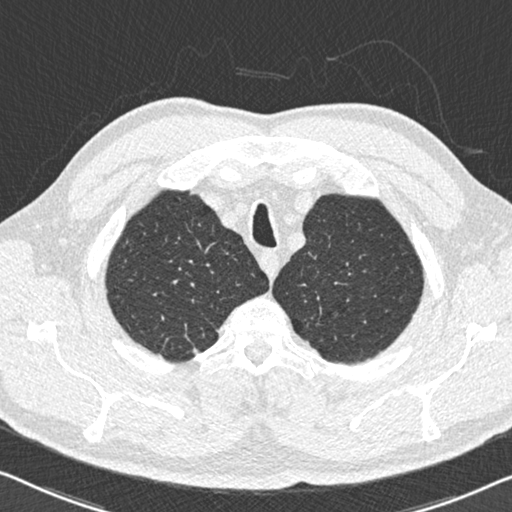
Chest CT, axial plane, 120 kVp, kernel B30f. Slice 499/558 from the bottom of the scan; thickness 0.75 mm; image width 332 mm.
Pulmonary nodule outlined by all four readers, two of them on this slice; box left=193, top=347, right=199, bottom=355 (the union of the readers' outlines on this slice); median longest diameter on this slice 4.7 mm (readers' outlines 4.2–5.3 mm). Ratings, median across the readers with their spread, for the whole nodule: median texture 5/5 (solid) (readers ranged 4/5 to 5/5 (solid)); margin 4/5 at the median of four readers, spread 4/5 to 5/5 (circumscribed); median sphericity 2/5 (readers ranged 2/5 to 5/5 (round)); calcification absent, all four readers agreeing; internal structure soft tissue, all four readers agreeing; median subtlety 3.5/5 (readers ranged 3–5); median malignancy likelihood 2.5/5 (readers ranged 2–3). Scale key (1–5): texture non-solid→solid, margin indistinct→circumscribed, sphericity linear→round, subtlety extremely subtle→obvious, malignancy likelihood highly unlikely→highly suspicious of cancer. Box edges are in pixels from the top-left corner of the image.